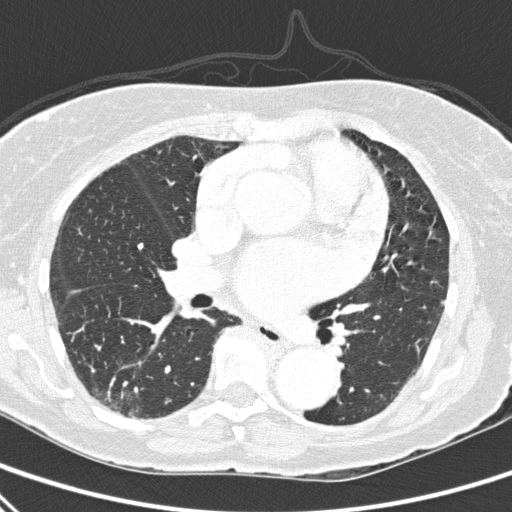
Axial slice 165 of 310 of a chest CT (slice 1 is the lowest), reconstructed with the D kernel at 120 kVp; 1.00 mm slice thickness and 329 mm image width.
Pulmonary nodule outlined by all four readers; box left=136, top=242, right=144, bottom=250 (the union of the readers' outlines on this slice); median longest diameter on this slice 4.9 mm (readers' outlines 4.1–6.1 mm). Ratings, median across the readers with their spread, for the whole nodule: texture 5/5 (solid), all four readers agreeing; margin 5/5 (circumscribed), all four readers agreeing; median sphericity 4/5 (readers ranged 3/5 (ovoid) to 5/5 (round)); calcification solid calcification from all four readers; internal structure soft tissue, all four readers agreeing; subtlety 5/5 from all four readers; malignancy likelihood 1/5 from all four readers. Scale key (1–5): texture non-solid→solid, margin indistinct→circumscribed, sphericity linear→round, subtlety extremely subtle→obvious, malignancy likelihood highly unlikely→highly suspicious of cancer. Box edges are in pixels from the top-left corner of the image.